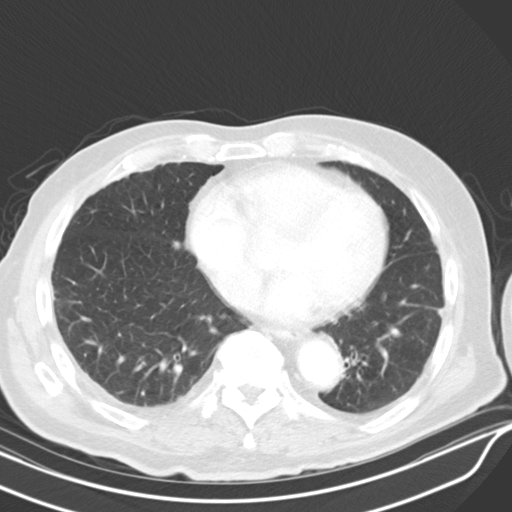
Axial slice 217 of 319 of a chest CT (slice 1 is the lowest), reconstructed with the B30s kernel at 130 kVp; 4.00 mm slice thickness and 373 mm image width.
Pulmonary nodule, outlined by one of the four readers. Box on this slice left=172, top=241, right=181, bottom=250, that reader's outline on this slice; longest diameter on this slice 7.3 mm. That reader's ratings, for the whole nodule: texture 5/5 (solid); margin 2/5; sphericity 4/5; calcification absent; internal structure soft tissue; subtlety 5/5; malignancy likelihood 2/5. Scale key (1–5): texture non-solid→solid, margin indistinct→circumscribed, sphericity linear→round, subtlety extremely subtle→obvious, malignancy likelihood highly unlikely→highly suspicious of cancer. Box edges are in pixels from the top-left corner of the image.